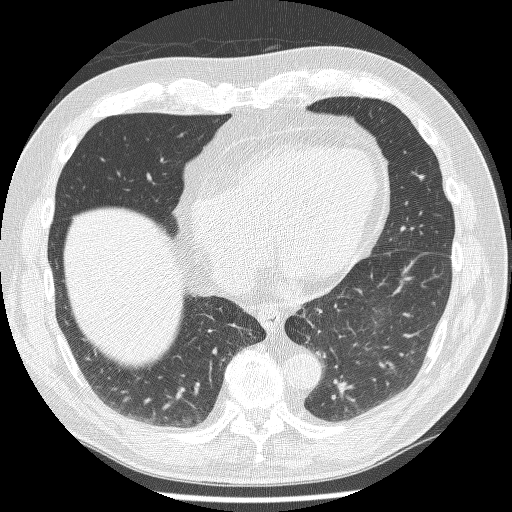
Axial chest CT slice 87 of 244 (counted from the lowest slice); 1.25 mm thick, image width 345 mm. Pulmonary nodule at left=418, top=174, right=424, bottom=181 (box = the union of the readers' outlines on this slice), outlined by all four readers; the four outlines give a longest diameter on this slice between 3.4 and 5.3 mm. Ratings across the readers, for the whole nodule: texture from 4/5 to 5/5 (solid) across the four readers; margin from 2/5 to 5/5 (circumscribed) across the four readers; sphericity from 2/5 to 4/5 across the four readers; calcification absent, all four readers agreeing; internal structure soft tissue, all four readers agreeing; subtlety 3–5/5 (the readers disagree); malignancy likelihood from 2/5 to 3/5 across the four readers. Scale key (1–5): texture non-solid→solid, margin indistinct→circumscribed, sphericity linear→round, subtlety extremely subtle→obvious, malignancy likelihood highly unlikely→highly suspicious of cancer. Box edges are in pixels from the top-left corner of the image.
Scan settings: 120 kVp, BONE reconstruction kernel.